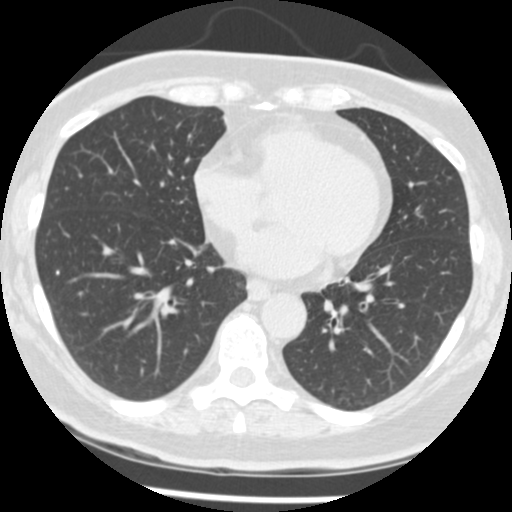
Axial slice 179 of 433 of a chest CT (slice 1 is the lowest), reconstructed with the STANDARD kernel at 120 kVp; 1.25 mm slice thickness and 280 mm image width.
Pulmonary nodule at left=56, top=271, right=59, bottom=275 (box = that reader's outline on this slice), outlined by one of the four readers; longest diameter on this slice 2.7 mm. That reader's ratings, for the whole nodule: texture 5/5 (solid); margin 5/5 (circumscribed); sphericity 5/5 (round); calcification solid calcification; internal structure soft tissue; subtlety 5/5; malignancy likelihood 1/5. Scale key (1–5): texture non-solid→solid, margin indistinct→circumscribed, sphericity linear→round, subtlety extremely subtle→obvious, malignancy likelihood highly unlikely→highly suspicious of cancer. Box edges are in pixels from the top-left corner of the image.